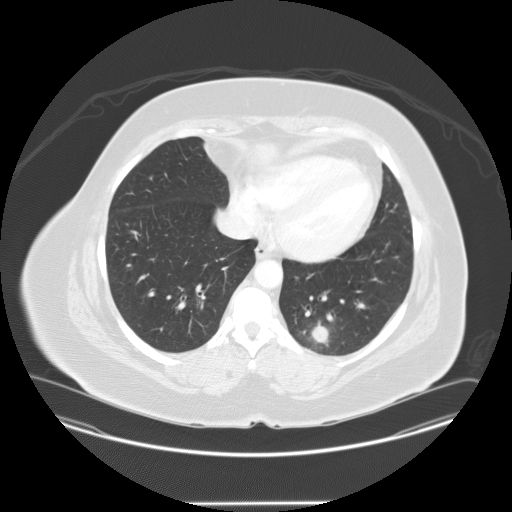
This is axial slice 21 of 95 (slice 1 is the lowest) of a chest CT; the image is 440 mm wide and the slice is 2.50 mm thick. Pulmonary nodule, outlined by all four readers. Box on this slice left=310, top=322, right=329, bottom=345, the union of the readers' outlines on this slice; median longest diameter on this slice 16.6 mm (readers' outlines 14.2–21.9 mm). Ratings, median across the readers with their spread, for the whole nodule: median texture 5/5 (solid) (readers ranged 4/5 to 5/5 (solid)); margin 3.5/5 at the median of four readers, spread 3/5 to 5/5 (circumscribed); median sphericity 4.5/5 (readers ranged 3/5 (ovoid) to 5/5 (round)); calcification absent, all four readers agreeing; internal structure soft tissue from all four readers; median subtlety 4.5/5 (readers ranged 3–5); median malignancy likelihood 4/5 (readers ranged 2–4). Scale key (1–5): texture non-solid→solid, margin indistinct→circumscribed, sphericity linear→round, subtlety extremely subtle→obvious, malignancy likelihood highly unlikely→highly suspicious of cancer. Box edges are in pixels from the top-left corner of the image.
Scan settings: 120 kVp, STANDARD reconstruction kernel.